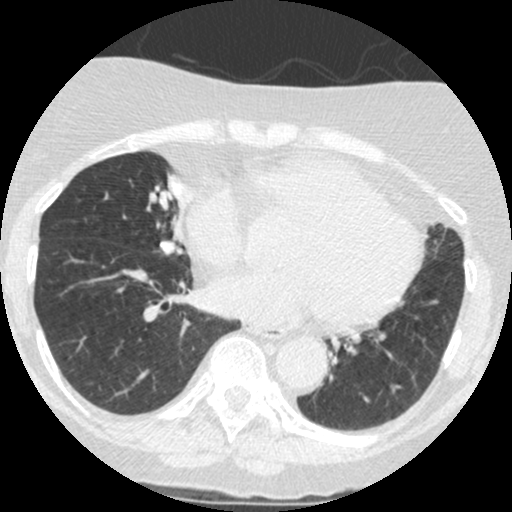
Axial slice 157 of 426 of a chest CT (slice 1 is the lowest), reconstructed with the STANDARD kernel at 120 kVp; 1.25 mm slice thickness and 280 mm image width.
Two pulmonary nodules are outlined on this slice; from the image's left to its right: (1) Pulmonary nodule, outlined by one of the four readers. Box on this slice left=159, top=240, right=184, bottom=256, that reader's outline on this slice; longest diameter on this slice 14.7 mm. Ratings by that reader, for the whole nodule: texture 5/5 (solid); margin 4/5; sphericity 4/5; calcification non-central calcification; internal structure soft tissue; subtlety 4/5; malignancy likelihood 2/5. (2) Pulmonary nodule outlined by all four readers, two of them on this slice; box left=167, top=173, right=180, bottom=193 (the union of the readers' outlines on this slice); longest diameter on this slice 12.8 mm across the two outlines. Ratings across the readers, for the whole nodule: texture from 4/5 to 5/5 (solid) across the four readers; margin from 2/5 to 5/5 (circumscribed) across the four readers; sphericity from 3/5 (ovoid) to 5/5 (round) across the four readers; calcification: absent (three), non-central calcification (one); internal structure soft tissue, all four readers agreeing; subtlety 3–5/5 (the readers disagree); malignancy likelihood rated between 2 and 4 out of 5 by the four readers. Scale key (1–5): texture non-solid→solid, margin indistinct→circumscribed, sphericity linear→round, subtlety extremely subtle→obvious, malignancy likelihood highly unlikely→highly suspicious of cancer. Box edges are in pixels from the top-left corner of the image.